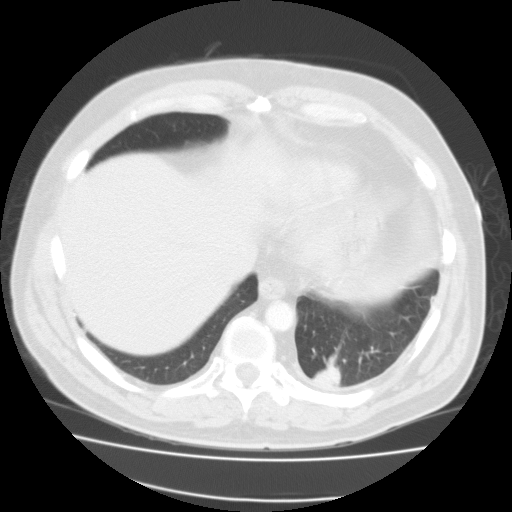
Chest CT, axial plane, 135 kVp, kernel FC01. Slice 41/115 from the bottom of the scan; thickness 3.00 mm; image width 400 mm.
Pulmonary nodule outlined by all four readers; box left=310, top=357, right=342, bottom=386 (the union of the readers' outlines on this slice); longest diameter on this slice 24.2 mm on average over the four outlines (22.1–25.4 mm). Ratings, by the readers' most common answer with dissent counted, for the whole nodule: most readers (three of four) put texture at 5/5 (solid), others 4/5 (one); margin 4/5 by three of four readers; the rest gave 2/5 (one); sphericity 4/5 by two of four readers; the rest gave 2/5 (one), 3/5 (ovoid) (one); calcification split among the readers: non-central calcification (two), absent (two); internal structure soft tissue, all four readers agreeing; subtlety 5/5 from all four readers; malignancy likelihood 3/5 by two of four readers; the rest gave 2/5 (one), 5/5 (one). Scale key (1–5): texture non-solid→solid, margin indistinct→circumscribed, sphericity linear→round, subtlety extremely subtle→obvious, malignancy likelihood highly unlikely→highly suspicious of cancer. Box edges are in pixels from the top-left corner of the image.